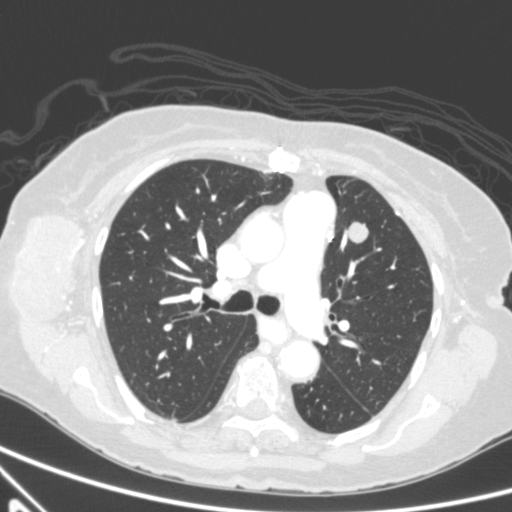
Axial chest CT slice 365 of 590 (counted from the lowest slice); tube voltage 120 kVp, convolution kernel B; slices 0.90 mm thick, image width 321 mm.
Pulmonary nodule at left=348, top=220, right=369, bottom=244 (box = the union of the readers' outlines on this slice), outlined by all four readers; longest diameter on this slice 14.9 mm on average over the four outlines (14.3–16.0 mm). Ratings, by the readers' most common answer with dissent counted, for the whole nodule: texture 5/5 (solid) from all four readers; margin 4/5 by two of four readers; the rest gave 3/5 (one), 5/5 (circumscribed) (one); sphericity split among the readers: 3/5 (ovoid) (two), 4/5 (two); calcification absent, all four readers agreeing; internal structure soft tissue, all four readers agreeing; most readers (three of four) put subtlety at 5/5, others 4/5 (one); malignancy likelihood split among the readers: 3/5 (two), 5/5 (two). Scale key (1–5): texture non-solid→solid, margin indistinct→circumscribed, sphericity linear→round, subtlety extremely subtle→obvious, malignancy likelihood highly unlikely→highly suspicious of cancer. Box edges are in pixels from the top-left corner of the image.